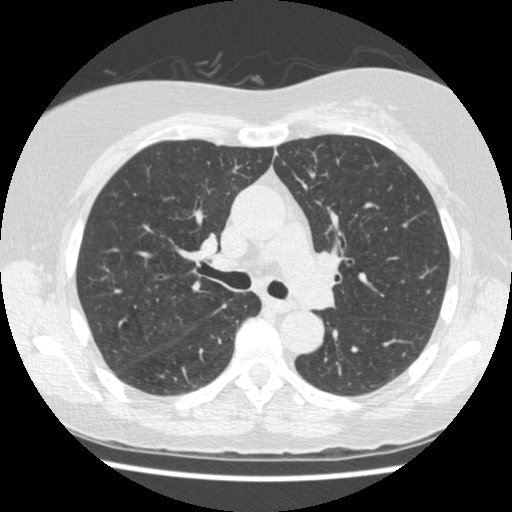
Axial slice 291 of 474 of a chest CT (slice 1 is the lowest), reconstructed with the STANDARD kernel at 120 kVp; 1.25 mm slice thickness and 320 mm image width.
No nodule 3 mm or larger was outlined here by any reader.